One axial slice (30 of 119, counting up from the lowest) of a chest CT acquired at 130 kVp with the B31s kernel; the image is 333 mm wide and the slice is 3.00 mm thick.
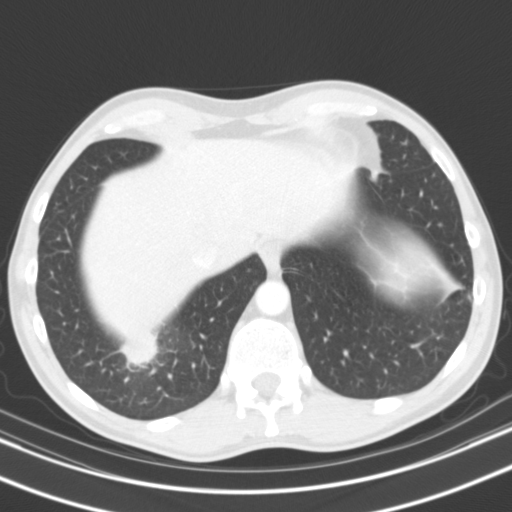
Pulmonary nodule at left=119, top=331, right=158, bottom=366 (box = the union of the readers' outlines on this slice), outlined by all four readers; the four outlines give a longest diameter on this slice between 25.1 and 27.2 mm. Ratings across the readers, for the whole nodule: texture from 4/5 to 5/5 (solid) across the four readers; margin from 2/5 to 4/5 across the four readers; sphericity 5/5 (round) from all four readers; calcification absent, all four readers agreeing; internal structure soft tissue from all four readers; subtlety 5/5, all four readers agreeing; malignancy likelihood rated between 2 and 5 out of 5 by the four readers. Scale key (1–5): texture non-solid→solid, margin indistinct→circumscribed, sphericity linear→round, subtlety extremely subtle→obvious, malignancy likelihood highly unlikely→highly suspicious of cancer. Box edges are in pixels from the top-left corner of the image.